Axial slice 296 of 503 of a chest CT (slice 1 is the lowest), reconstructed with the STANDARD kernel at 120 kVp; 1.25 mm slice thickness and 380 mm image width.
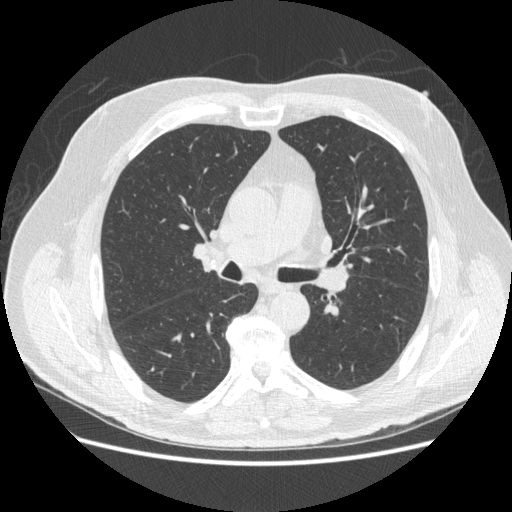
Pulmonary nodule outlined by two of the four readers, one of them on this slice; box left=150, top=366, right=155, bottom=372 (the one reader's outline on this slice); longest diameter on this slice 4.7 mm. Ratings, by the readers' most common answer with dissent counted, for the whole nodule: texture 5/5 (solid) from both readers; margin 5/5 (circumscribed) from both readers; sphericity split among the readers: 4/5 (one), 5/5 (round) (one); calcification solid calcification from both readers; internal structure soft tissue, both readers agreeing; subtlety 4/5 from both readers; malignancy likelihood 1/5 from both readers. Scale key (1–5): texture non-solid→solid, margin indistinct→circumscribed, sphericity linear→round, subtlety extremely subtle→obvious, malignancy likelihood highly unlikely→highly suspicious of cancer. Box edges are in pixels from the top-left corner of the image.